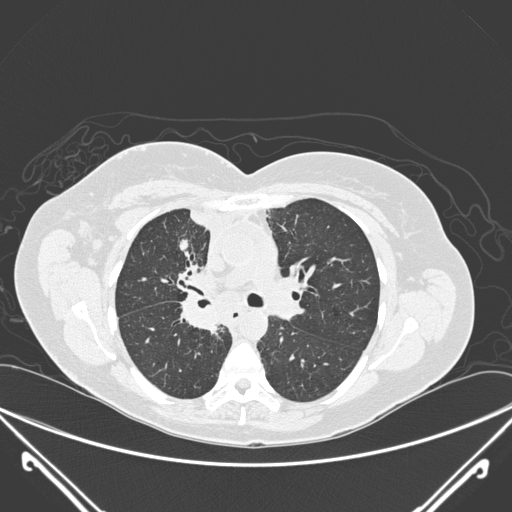
This is axial slice 168 of 275 (slice 1 is the lowest) of a chest CT; the image is 400 mm wide and the slice is 1.00 mm thick. Pulmonary nodule, outlined by all four readers, three of them on this slice. Box on this slice left=178, top=239, right=189, bottom=252, the union of the readers' outlines on this slice; the three outlines give a longest diameter on this slice between 9.8 and 11.2 mm. The readers' ratings, as ranges where they differ, for the whole nodule: texture 5/5 (solid), all four readers agreeing; margin from 3/5 to 5/5 (circumscribed) across the four readers; sphericity from 2/5 to 5/5 (round) across the four readers; calcification: absent (three), central calcification (one); internal structure soft tissue, all four readers agreeing; subtlety 5/5 from all four readers; malignancy likelihood 1–5/5 (the readers disagree). Scale key (1–5): texture non-solid→solid, margin indistinct→circumscribed, sphericity linear→round, subtlety extremely subtle→obvious, malignancy likelihood highly unlikely→highly suspicious of cancer. Box edges are in pixels from the top-left corner of the image.
Acquired at 120 kVp and reconstructed with the D kernel.